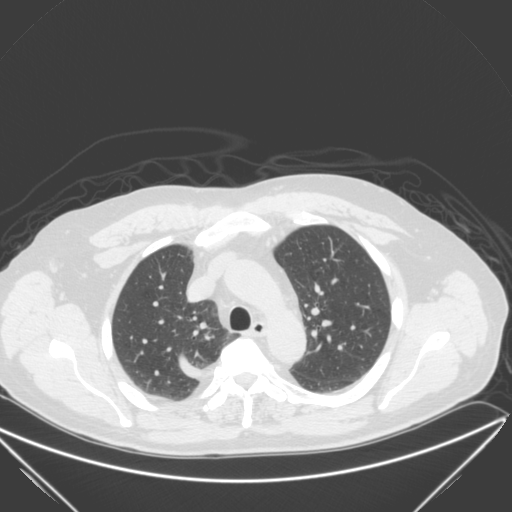
Axial chest CT slice 197 of 280 (counted from the lowest slice); 2.00 mm thick, image width 412 mm. Pulmonary nodule at left=211, top=334, right=215, bottom=339 (box = that reader's outline on this slice), outlined by one of the four readers; longest diameter on this slice 4.7 mm. That reader's ratings, for the whole nodule: texture 5/5 (solid); margin 5/5 (circumscribed); sphericity 5/5 (round); calcification absent; internal structure soft tissue; subtlety 5/5; malignancy likelihood 3/5. Scale key (1–5): texture non-solid→solid, margin indistinct→circumscribed, sphericity linear→round, subtlety extremely subtle→obvious, malignancy likelihood highly unlikely→highly suspicious of cancer. Box edges are in pixels from the top-left corner of the image.
Tube voltage 120 kVp; convolution kernel B.